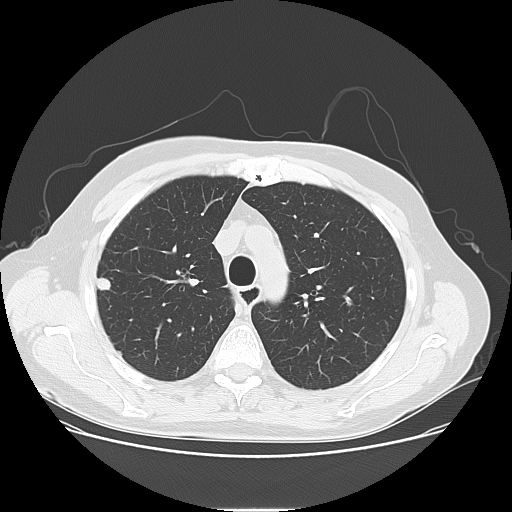
Chest CT, axial plane, 120 kVp, kernel LUNG. Slice 103/141 from the bottom of the scan; thickness 2.50 mm; image width 390 mm.
Two pulmonary nodules on this slice, listed from the image's left to its right. (1) Pulmonary nodule at left=95, top=277, right=111, bottom=291 (box = the union of the readers' outlines on this slice), outlined by all four readers; longest diameter on this slice 13.1 mm on average over the four outlines (12.4–13.6 mm). Ratings, by the readers' most common answer with dissent counted, for the whole nodule: texture 5/5 (solid), all four readers agreeing; margin split among the readers: 4/5 (two), 5/5 (circumscribed) (two); sphericity split among the readers: 4/5 (two), 5/5 (round) (two); calcification absent from all four readers; internal structure soft tissue from all four readers; subtlety 5/5, all four readers agreeing; malignancy likelihood 5/5 by two of four readers; the rest gave 3/5 (one), 4/5 (one). (2) Pulmonary nodule outlined by all four readers, two of them on this slice; box left=343, top=295, right=353, bottom=306 (the union of the readers' outlines on this slice); longest diameter on this slice 8.9 mm on average over the two outlines (8.0–9.8 mm). Ratings, by the readers' most common answer with dissent counted, for the whole nodule: texture 5/5 (solid), all four readers agreeing; margin split among the readers: 4/5 (two), 5/5 (circumscribed) (two); sphericity split among the readers: 3/5 (ovoid) (two), 4/5 (two); calcification absent by three of four readers, non-central calcification (one); internal structure soft tissue, all four readers agreeing; subtlety split among the readers: 4/5 (two), 5/5 (two); malignancy likelihood 4/5 by two of four readers; the rest gave 3/5 (one), 5/5 (one). Scale key (1–5): texture non-solid→solid, margin indistinct→circumscribed, sphericity linear→round, subtlety extremely subtle→obvious, malignancy likelihood highly unlikely→highly suspicious of cancer. Box edges are in pixels from the top-left corner of the image.